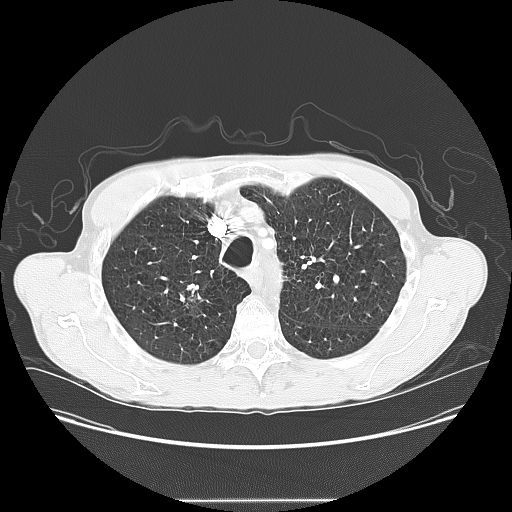
Axial chest CT slice 114 of 145 (counted from the lowest slice); tube voltage 120 kVp, convolution kernel LUNG; slices 2.50 mm thick, image width 400 mm.
Pulmonary nodule outlined by all four readers, two of them on this slice; box left=179, top=284, right=202, bottom=314 (the union of the readers' outlines on this slice); longest diameter on this slice 7.4–24.7 mm across the two outlines. The readers' ratings, as ranges where they differ, for the whole nodule: texture from 4/5 to 5/5 (solid) across the four readers; margin from 2/5 to 4/5 across the four readers; sphericity from 3/5 (ovoid) to 5/5 (round) across the four readers; calcification absent, all four readers agreeing; internal structure soft tissue, all four readers agreeing; subtlety 5/5, all four readers agreeing; malignancy likelihood rated between 4 and 5 out of 5 by the four readers. Scale key (1–5): texture non-solid→solid, margin indistinct→circumscribed, sphericity linear→round, subtlety extremely subtle→obvious, malignancy likelihood highly unlikely→highly suspicious of cancer. Box edges are in pixels from the top-left corner of the image.